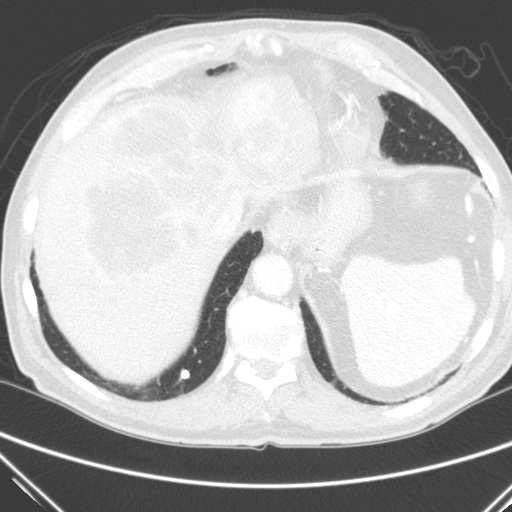
Chest CT, axial plane, 120 kVp, kernel C. Slice 45/290 from the bottom of the scan; thickness 2.00 mm; image width 349 mm.
Pulmonary nodule outlined by three of the four readers; box left=180, top=369, right=190, bottom=379 (the union of the readers' outlines on this slice); longest diameter on this slice 7.2–7.4 mm across the three outlines. The readers' ratings, as ranges where they differ, for the whole nodule: texture 5/5 (solid), all three readers agreeing; margin 5/5 (circumscribed), all three readers agreeing; sphericity from 4/5 to 5/5 (round) across the three readers; calcification: absent (two), solid calcification (one); internal structure soft tissue, all three readers agreeing; subtlety 5/5 from all three readers; malignancy likelihood rated between 1 and 3 out of 5 by the three readers. Scale key (1–5): texture non-solid→solid, margin indistinct→circumscribed, sphericity linear→round, subtlety extremely subtle→obvious, malignancy likelihood highly unlikely→highly suspicious of cancer. Box edges are in pixels from the top-left corner of the image.